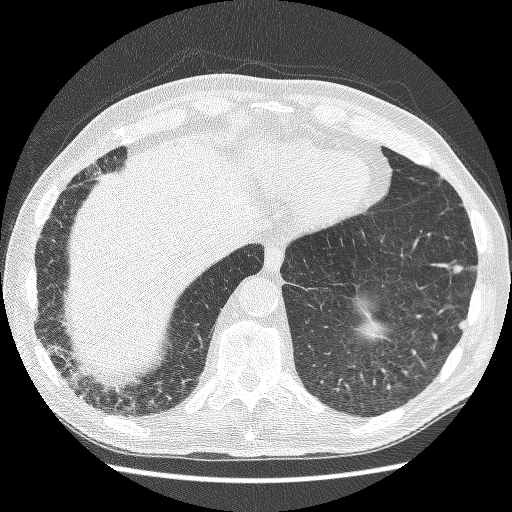
One axial slice (54 of 241, counting up from the lowest) of a chest CT acquired at 120 kVp with the BONE kernel; the image is 360 mm wide and the slice is 1.25 mm thick.
Two pulmonary nodules are outlined on this slice; from the image's left to its right: (1) Pulmonary nodule outlined by all four readers; box left=452, top=265, right=463, bottom=274 (the union of the readers' outlines on this slice); median longest diameter on this slice 7.3 mm (readers' outlines 6.9–8.6 mm). Median ratings and the readers' spread, for the whole nodule: texture 5/5 (solid), all four readers agreeing; median margin 4.5/5 (readers ranged 4/5 to 5/5 (circumscribed)); sphericity 4/5 at the median of four readers, spread 3/5 (ovoid) to 4/5; calcification: absent (three), solid calcification (one); internal structure soft tissue from all four readers; median subtlety 4/5 (readers ranged 3–5); malignancy likelihood 3/5 at the median of four readers, spread 1–3. (2) Pulmonary nodule at left=457, top=319, right=468, bottom=331 (box = the union of the readers' outlines on this slice), outlined by all four readers; longest diameter on this slice 7.8 mm on average over the four outlines (7.2–8.6 mm). The readers' prevailing ratings and who disagreed, for the whole nodule: texture 5/5 (solid), all four readers agreeing; most readers (three of four) put margin at 4/5, others 5/5 (circumscribed) (one); sphericity 4/5 by two of four readers; the rest gave 2/5 (one), 3/5 (ovoid) (one); calcification absent, all four readers agreeing; internal structure soft tissue from all four readers; subtlety 4/5 by three of four readers; the rest gave 3/5 (one); malignancy likelihood 2/5 by two of four readers; the rest gave 1/5 (one), 3/5 (one). Scale key (1–5): texture non-solid→solid, margin indistinct→circumscribed, sphericity linear→round, subtlety extremely subtle→obvious, malignancy likelihood highly unlikely→highly suspicious of cancer. Box edges are in pixels from the top-left corner of the image.